One axial slice (115 of 289, counting up from the lowest) of a chest CT acquired at 120 kVp with the STANDARD kernel; the image is 391 mm wide and the slice is 1.25 mm thick.
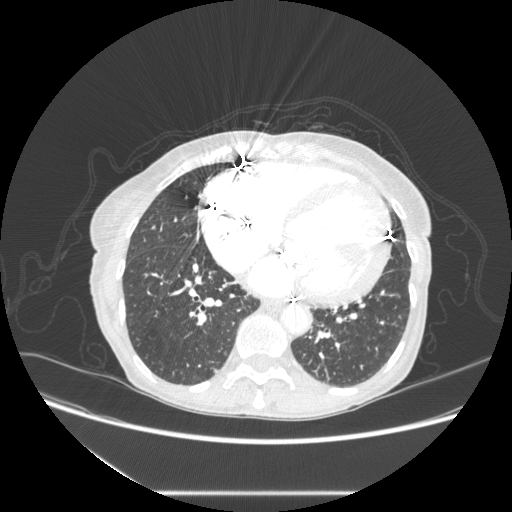
This slice carries no reader outline of a nodule 3 mm or larger.